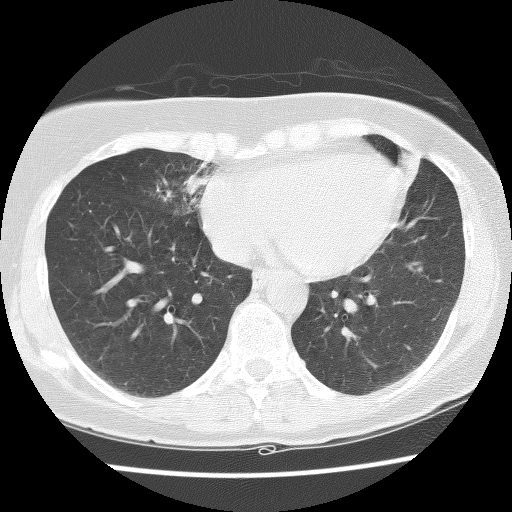
Chest CT, axial plane, 140 kVp, kernel BONE. Slice 52/127 from the bottom of the scan; thickness 2.50 mm; image width 300 mm.
No nodule of 3 mm or larger was outlined by any of the four readers on this slice.